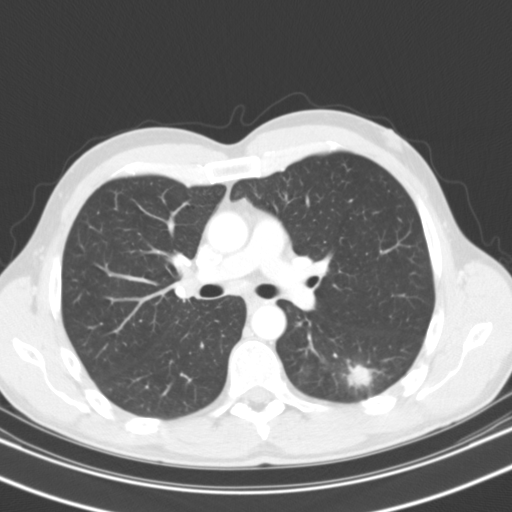
Axial chest CT slice 71 of 119 (counted from the lowest slice); 3.00 mm thick, image width 333 mm. Pulmonary nodule, outlined by all four readers. Box on this slice left=344, top=363, right=373, bottom=393, the union of the readers' outlines on this slice; median longest diameter on this slice 19.0 mm (readers' outlines 16.3–23.6 mm). Median ratings and the readers' spread, for the whole nodule: texture 5/5 (solid) at the median of four readers, spread 4/5 to 5/5 (solid); median margin 3.5/5 (readers ranged 1/5 (indistinct) to 4/5); sphericity 4/5 at the median of four readers, spread 3/5 (ovoid) to 5/5 (round); calcification absent, all four readers agreeing; internal structure: soft tissue (three), air (one); subtlety 5/5, all four readers agreeing; malignancy likelihood 4.5/5 at the median of four readers, spread 2–5. Scale key (1–5): texture non-solid→solid, margin indistinct→circumscribed, sphericity linear→round, subtlety extremely subtle→obvious, malignancy likelihood highly unlikely→highly suspicious of cancer. Box edges are in pixels from the top-left corner of the image.
Acquired at 130 kVp and reconstructed with the B31s kernel.